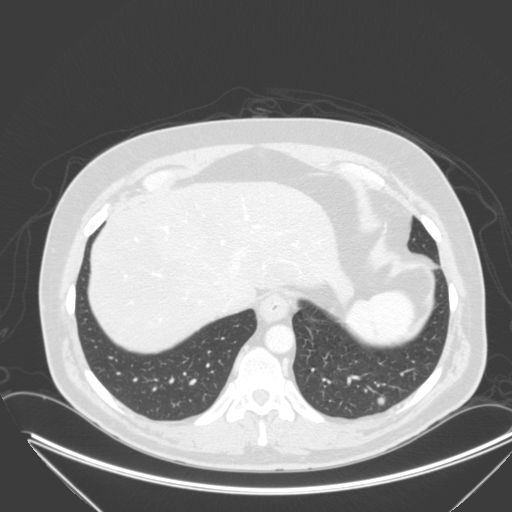
Axial chest CT slice 79 of 315 (counted from the lowest slice); tube voltage 120 kVp, convolution kernel B; slices 2.00 mm thick, image width 425 mm.
Pulmonary nodule at left=375, top=396, right=385, bottom=407 (box = the union of the readers' outlines on this slice), outlined by all four readers; longest diameter on this slice 7.1–9.7 mm across the four outlines. Ratings across the readers, for the whole nodule: texture 5/5 (solid) from all four readers; margin from 4/5 to 5/5 (circumscribed) across the four readers; sphericity from 3/5 (ovoid) to 5/5 (round) across the four readers; calcification absent, all four readers agreeing; internal structure soft tissue from all four readers; subtlety rated between 4 and 5 out of 5 by the four readers; malignancy likelihood 3–4/5 (the readers disagree). Scale key (1–5): texture non-solid→solid, margin indistinct→circumscribed, sphericity linear→round, subtlety extremely subtle→obvious, malignancy likelihood highly unlikely→highly suspicious of cancer. Box edges are in pixels from the top-left corner of the image.